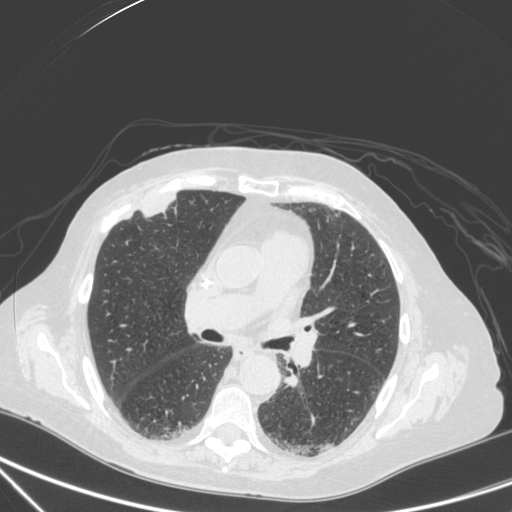
Axial chest CT slice 185 of 350 (counted from the lowest slice); tube voltage 120 kVp, convolution kernel C; slices 1.50 mm thick, image width 371 mm.
Two pulmonary nodules on this slice, listed from the image's left to its right. (1) Pulmonary nodule outlined by one of the four readers; box left=126, top=213, right=133, bottom=219 (that reader's outline on this slice); longest diameter on this slice 6.7 mm. Ratings by that reader, for the whole nodule: texture 5/5 (solid); margin 4/5; sphericity 4/5; calcification absent; internal structure soft tissue; subtlety 5/5; malignancy likelihood 4/5. (2) Pulmonary nodule, outlined by one of the four readers. Box on this slice left=143, top=194, right=176, bottom=217, that reader's outline on this slice; longest diameter on this slice 28.1 mm. That reader's ratings, for the whole nodule: texture 5/5 (solid); margin 4/5; sphericity 2/5; calcification absent; internal structure soft tissue; subtlety 5/5; malignancy likelihood 4/5. Scale key (1–5): texture non-solid→solid, margin indistinct→circumscribed, sphericity linear→round, subtlety extremely subtle→obvious, malignancy likelihood highly unlikely→highly suspicious of cancer. Box edges are in pixels from the top-left corner of the image.